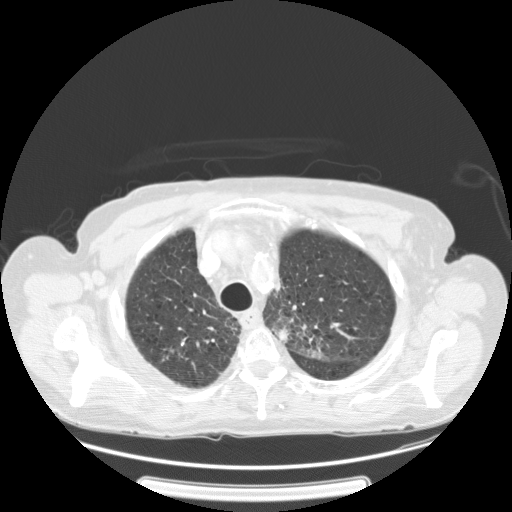
Chest CT, axial plane, 120 kVp, kernel STANDARD. Slice 110/137 from the bottom of the scan; thickness 2.50 mm; image width 400 mm.
Pulmonary nodule at left=277, top=329, right=288, bottom=341 (box = that reader's outline on this slice), outlined by one of the four readers; longest diameter on this slice 9.4 mm. That reader's ratings, for the whole nodule: texture 3/5 (part-solid); margin 1/5 (indistinct); sphericity 4/5; calcification absent; internal structure soft tissue; subtlety 4/5; malignancy likelihood 3/5. Scale key (1–5): texture non-solid→solid, margin indistinct→circumscribed, sphericity linear→round, subtlety extremely subtle→obvious, malignancy likelihood highly unlikely→highly suspicious of cancer. Box edges are in pixels from the top-left corner of the image.